Axial slice 221 of 261 of a chest CT (slice 1 is the lowest), reconstructed with the STANDARD kernel at 120 kVp; 1.25 mm slice thickness and 400 mm image width.
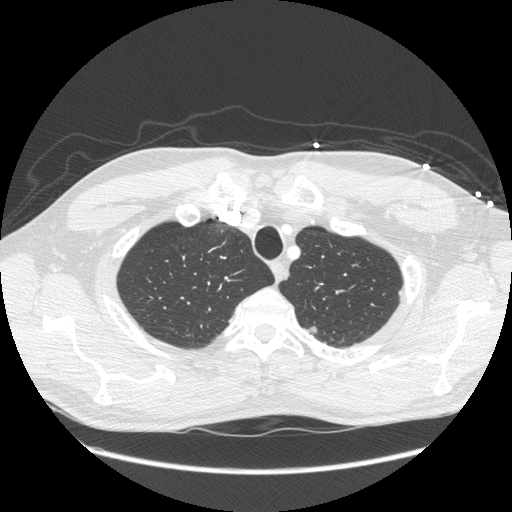
Pulmonary nodule, outlined by two of the four readers. Box on this slice left=309, top=326, right=317, bottom=335, the union of the readers' outlines on this slice; longest diameter on this slice 7.3 mm on average over the two outlines (7.2–7.4 mm). Ratings, by the readers' most common answer with dissent counted, for the whole nodule: texture split among the readers: 4/5 (one), 5/5 (solid) (one); margin split among the readers: 3/5 (one), 5/5 (circumscribed) (one); sphericity 4/5, both readers agreeing; calcification absent, both readers agreeing; internal structure soft tissue from both readers; subtlety 3/5, both readers agreeing; malignancy likelihood split among the readers: 2/5 (one), 3/5 (one). Scale key (1–5): texture non-solid→solid, margin indistinct→circumscribed, sphericity linear→round, subtlety extremely subtle→obvious, malignancy likelihood highly unlikely→highly suspicious of cancer. Box edges are in pixels from the top-left corner of the image.